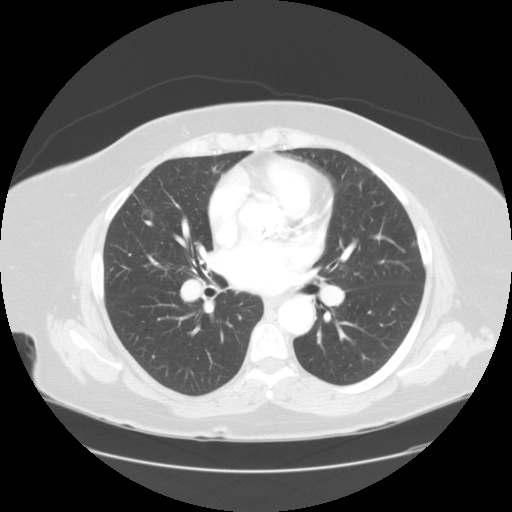
Chest CT, axial plane, 120 kVp, kernel STANDARD. Slice 80/133 from the bottom of the scan; thickness 2.50 mm; image width 400 mm.
Pulmonary nodule at left=142, top=208, right=155, bottom=221 (box = the union of the readers' outlines on this slice), outlined by all four readers, three of them on this slice; median longest diameter on this slice 8.5 mm (readers' outlines 7.4–12.4 mm). Ratings, median across the readers with their spread, for the whole nodule: texture 5/5 (solid) at the median of four readers, spread 1/5 (non-solid) to 5/5 (solid); margin 3.5/5 at the median of four readers, spread 2/5 to 5/5 (circumscribed); median sphericity 3/5 (ovoid) (readers ranged 2/5 to 5/5 (round)); calcification absent from all four readers; internal structure soft tissue from all four readers; subtlety 3/5 at the median of four readers, spread 1–5; median malignancy likelihood 2.5/5 (readers ranged 2–4). Scale key (1–5): texture non-solid→solid, margin indistinct→circumscribed, sphericity linear→round, subtlety extremely subtle→obvious, malignancy likelihood highly unlikely→highly suspicious of cancer. Box edges are in pixels from the top-left corner of the image.